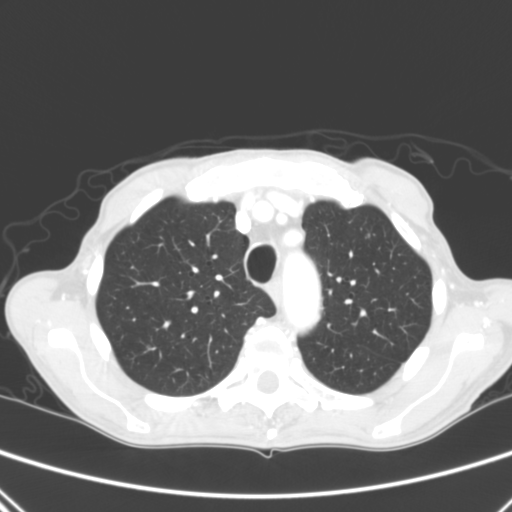
Axial slice 224 of 290 of a chest CT (slice 1 is the lowest), reconstructed with the B kernel at 120 kVp; 2.00 mm slice thickness and 327 mm image width.
Pulmonary nodule outlined by one of the four readers; box left=146, top=345, right=151, bottom=348 (that reader's outline on this slice); longest diameter on this slice 3.7 mm. That reader's ratings, for the whole nodule: texture 4/5; margin 4/5; sphericity 4/5; calcification absent; internal structure soft tissue; subtlety 5/5; malignancy likelihood 3/5. Scale key (1–5): texture non-solid→solid, margin indistinct→circumscribed, sphericity linear→round, subtlety extremely subtle→obvious, malignancy likelihood highly unlikely→highly suspicious of cancer. Box edges are in pixels from the top-left corner of the image.